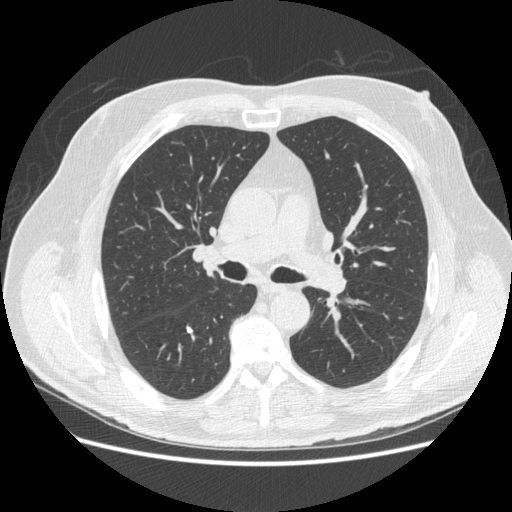
Chest CT, axial plane, 120 kVp, kernel STANDARD. Slice 303/503 from the bottom of the scan; thickness 1.25 mm; image width 380 mm.
Pulmonary nodule outlined by all four readers; box left=186, top=326, right=193, bottom=334 (the union of the readers' outlines on this slice); median longest diameter on this slice 6.7 mm (readers' outlines 6.0–7.4 mm). Ratings, median across the readers with their spread, for the whole nodule: texture 5/5 (solid), all four readers agreeing; margin 5/5 (circumscribed) from all four readers; sphericity 3.5/5 at the median of four readers, spread 3/5 (ovoid) to 5/5 (round); calcification solid calcification from all four readers; internal structure soft tissue, all four readers agreeing; median subtlety 4.5/5 (readers ranged 4–5); malignancy likelihood 1/5 from all four readers. Scale key (1–5): texture non-solid→solid, margin indistinct→circumscribed, sphericity linear→round, subtlety extremely subtle→obvious, malignancy likelihood highly unlikely→highly suspicious of cancer. Box edges are in pixels from the top-left corner of the image.